One axial slice (161 of 300, counting up from the lowest) of a chest CT acquired at 120 kVp with the D kernel; the image is 339 mm wide and the slice is 2.00 mm thick.
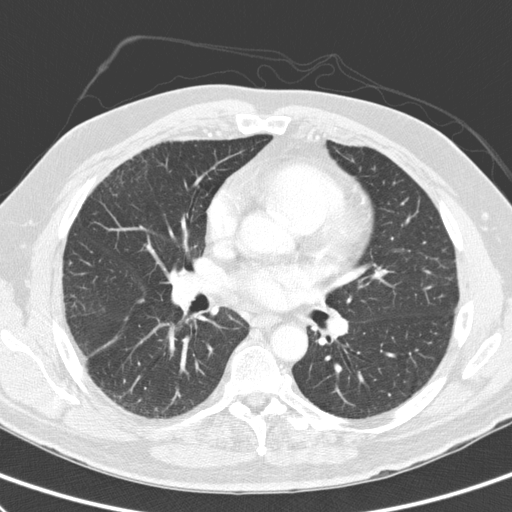
Pulmonary nodule outlined by three of the four readers; box left=137, top=298, right=145, bottom=304 (the union of the readers' outlines on this slice); median longest diameter on this slice 5.3 mm (readers' outlines 4.8–5.7 mm). Ratings, median across the readers with their spread, for the whole nodule: texture 5/5 (solid) from all three readers; margin 4/5 from all three readers; median sphericity 4/5 (readers ranged 3/5 (ovoid) to 4/5); calcification absent, all three readers agreeing; internal structure soft tissue, all three readers agreeing; median subtlety 4/5 (readers ranged 4–5); median malignancy likelihood 3/5 (readers ranged 3–4). Scale key (1–5): texture non-solid→solid, margin indistinct→circumscribed, sphericity linear→round, subtlety extremely subtle→obvious, malignancy likelihood highly unlikely→highly suspicious of cancer. Box edges are in pixels from the top-left corner of the image.